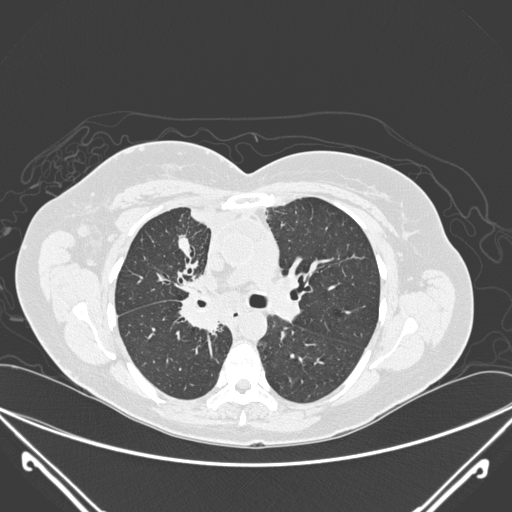
Chest CT, axial plane, 120 kVp, kernel D. Slice 166/275 from the bottom of the scan; thickness 1.00 mm; image width 400 mm.
Pulmonary nodule at left=176, top=234, right=191, bottom=258 (box = the union of the readers' outlines on this slice), outlined by all four readers, three of them on this slice; longest diameter on this slice 19.6 mm on average over the three outlines (18.2–20.6 mm). Ratings, by the readers' most common answer with dissent counted, for the whole nodule: texture 5/5 (solid) from all four readers; margin 4/5 by two of four readers; the rest gave 3/5 (one), 5/5 (circumscribed) (one); sphericity 2/5 by two of four readers; the rest gave 3/5 (ovoid) (one), 5/5 (round) (one); calcification absent by three of four readers, central calcification (one); internal structure soft tissue from all four readers; subtlety 5/5, all four readers agreeing; malignancy likelihood split among the readers: 1/5 (one), 3/5 (one), 4/5 (one), 5/5 (one). Scale key (1–5): texture non-solid→solid, margin indistinct→circumscribed, sphericity linear→round, subtlety extremely subtle→obvious, malignancy likelihood highly unlikely→highly suspicious of cancer. Box edges are in pixels from the top-left corner of the image.